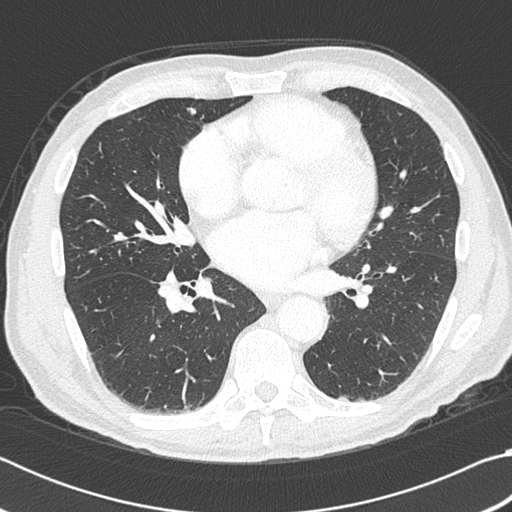
One axial slice (197 of 383, counting up from the lowest) of a chest CT acquired at 120 kVp with the B45f kernel; the image is 340 mm wide and the slice is 1.00 mm thick.
Pulmonary nodule outlined by all four readers; box left=186, top=107, right=197, bottom=116 (the union of the readers' outlines on this slice); median longest diameter on this slice 6.1 mm (readers' outlines 4.5–8.0 mm). Median ratings and the readers' spread, for the whole nodule: texture 5/5 (solid) from all four readers; margin 5/5 (circumscribed) from all four readers; median sphericity 4.5/5 (readers ranged 3/5 (ovoid) to 5/5 (round)); calcification: absent (three), solid calcification (one); internal structure soft tissue, all four readers agreeing; median subtlety 4.5/5 (readers ranged 4–5); malignancy likelihood 2.5/5 at the median of four readers, spread 1–4. Scale key (1–5): texture non-solid→solid, margin indistinct→circumscribed, sphericity linear→round, subtlety extremely subtle→obvious, malignancy likelihood highly unlikely→highly suspicious of cancer. Box edges are in pixels from the top-left corner of the image.